Axial slice 91 of 127 of a chest CT (slice 1 is the lowest), reconstructed with the STANDARD kernel at 120 kVp; 2.50 mm slice thickness and 360 mm image width.
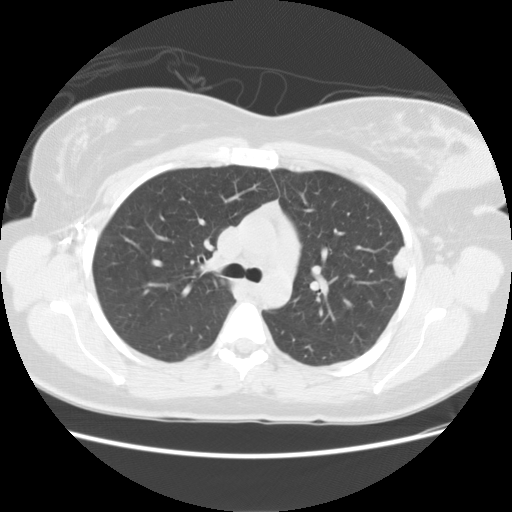
Pulmonary nodule at left=392, top=246, right=408, bottom=279 (box = the union of the readers' outlines on this slice), outlined by all four readers; median longest diameter on this slice 22.7 mm (readers' outlines 22.1–23.4 mm). Median ratings and the readers' spread, for the whole nodule: texture 5/5 (solid) from all four readers; margin 5/5 (circumscribed) at the median of four readers, spread 4/5 to 5/5 (circumscribed); median sphericity 3/5 (ovoid) (readers ranged 3/5 (ovoid) to 5/5 (round)); calcification absent from all four readers; internal structure soft tissue, all four readers agreeing; subtlety 5/5, all four readers agreeing; malignancy likelihood 4.5/5 at the median of four readers, spread 3–5. Scale key (1–5): texture non-solid→solid, margin indistinct→circumscribed, sphericity linear→round, subtlety extremely subtle→obvious, malignancy likelihood highly unlikely→highly suspicious of cancer. Box edges are in pixels from the top-left corner of the image.